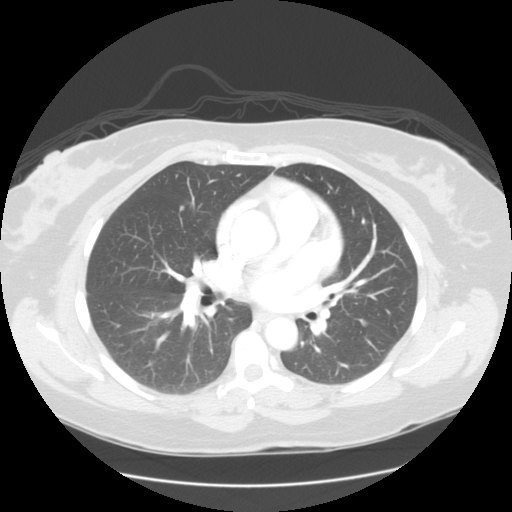
One axial slice (85 of 133, counting up from the lowest) of a chest CT acquired at 120 kVp with the STANDARD kernel; the image is 380 mm wide and the slice is 2.50 mm thick.
Pulmonary nodule, outlined by two of the four readers. Box on this slice left=180, top=206, right=184, bottom=211, the union of the readers' outlines on this slice; median longest diameter on this slice 4.8 mm (readers' outlines 4.8 mm). Median ratings and the readers' spread, for the whole nodule: texture 5/5 (solid), both readers agreeing; margin 4.5/5 at the median of two readers, spread 4/5 to 5/5 (circumscribed); sphericity 4.5/5 at the median of two readers, spread 4/5 to 5/5 (round); calcification absent, both readers agreeing; internal structure soft tissue from both readers; subtlety 1.5/5 at the median of two readers, spread 1–2; median malignancy likelihood 1.5/5 (readers ranged 1–2). Scale key (1–5): texture non-solid→solid, margin indistinct→circumscribed, sphericity linear→round, subtlety extremely subtle→obvious, malignancy likelihood highly unlikely→highly suspicious of cancer. Box edges are in pixels from the top-left corner of the image.